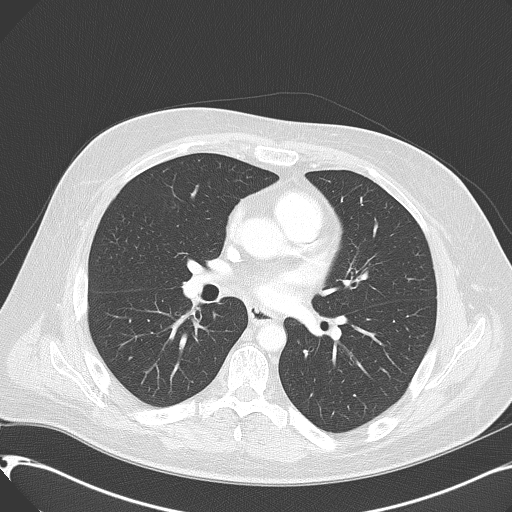
Axial slice 269 of 416 of a chest CT (slice 1 is the lowest), reconstructed with the B70f kernel at 120 kVp; 2.00 mm slice thickness and 370 mm image width.
The readers outlined no nodule of 3 mm or more on this slice.